Axial chest CT slice 99 of 290 (counted from the lowest slice); tube voltage 120 kVp, convolution kernel D; slices 2.00 mm thick, image width 332 mm.
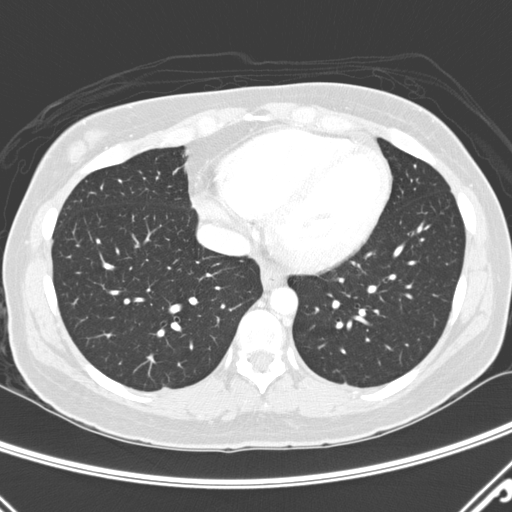
Pulmonary nodule outlined by one of the four readers; box left=162, top=387, right=169, bottom=390 (that reader's outline on this slice); longest diameter on this slice 4.7 mm. Ratings by that reader, for the whole nodule: texture 5/5 (solid); margin 4/5; sphericity 3/5 (ovoid); calcification absent; internal structure soft tissue; subtlety 5/5; malignancy likelihood 3/5. Scale key (1–5): texture non-solid→solid, margin indistinct→circumscribed, sphericity linear→round, subtlety extremely subtle→obvious, malignancy likelihood highly unlikely→highly suspicious of cancer. Box edges are in pixels from the top-left corner of the image.